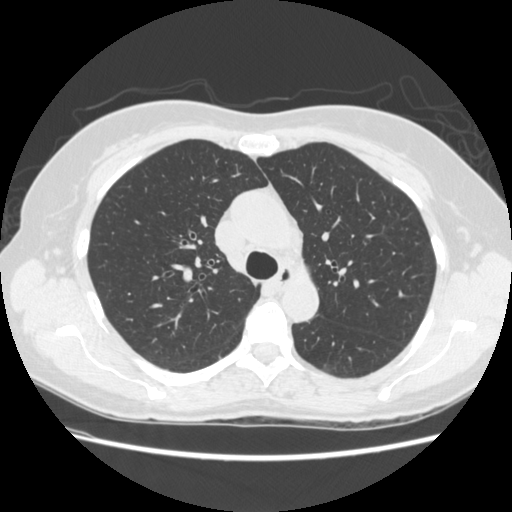
One axial slice (172 of 261, counting up from the lowest) of a chest CT acquired at 120 kVp with the STANDARD kernel; the image is 349 mm wide and the slice is 1.25 mm thick.
Pulmonary nodule, outlined by two of the four readers, one of them on this slice. Box on this slice left=326, top=366, right=346, bottom=373, the one reader's outline on this slice; longest diameter on this slice 13.9 mm. Median ratings and the readers' spread, for the whole nodule: median texture 1.5/5 (readers ranged 1/5 (non-solid) to 2/5); margin 1.5/5 at the median of two readers, spread 1/5 (indistinct) to 2/5; sphericity 4/5 at the median of two readers, spread 3/5 (ovoid) to 5/5 (round); calcification absent from both readers; internal structure soft tissue, both readers agreeing; subtlety 1.5/5 at the median of two readers, spread 1–2; malignancy likelihood 4.5/5 at the median of two readers, spread 4–5. Scale key (1–5): texture non-solid→solid, margin indistinct→circumscribed, sphericity linear→round, subtlety extremely subtle→obvious, malignancy likelihood highly unlikely→highly suspicious of cancer. Box edges are in pixels from the top-left corner of the image.